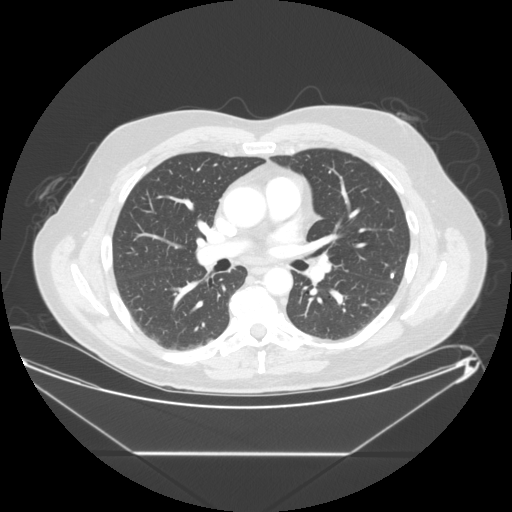
Axial chest CT slice 144 of 265 (counted from the lowest slice); tube voltage 120 kVp, convolution kernel STANDARD; slices 1.25 mm thick, image width 452 mm.
Pulmonary nodule at left=390, top=270, right=395, bottom=279 (box = the union of the readers' outlines on this slice), outlined by three of the four readers; longest diameter on this slice 6.8 mm on average over the three outlines (5.9–8.1 mm). Ratings, by the readers' most common answer with dissent counted, for the whole nodule: texture 5/5 (solid) from all three readers; margin 5/5 (circumscribed) from all three readers; sphericity split among the readers: 3/5 (ovoid) (one), 4/5 (one), 5/5 (round) (one); calcification solid calcification from all three readers; internal structure soft tissue, all three readers agreeing; subtlety 5/5 by two of three readers; the rest gave 4/5 (one); malignancy likelihood 1/5, all three readers agreeing. Scale key (1–5): texture non-solid→solid, margin indistinct→circumscribed, sphericity linear→round, subtlety extremely subtle→obvious, malignancy likelihood highly unlikely→highly suspicious of cancer. Box edges are in pixels from the top-left corner of the image.